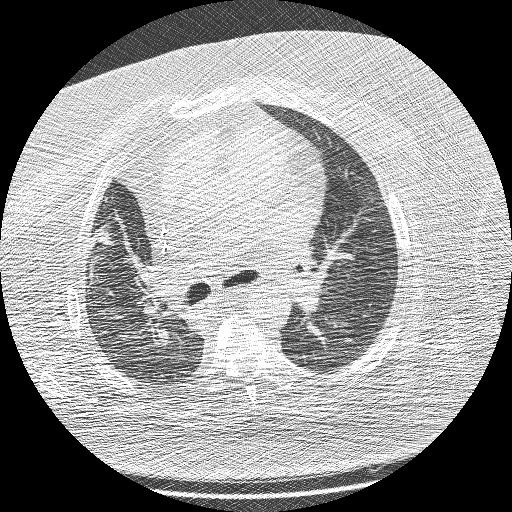
One axial slice (127 of 208, counting up from the lowest) of a chest CT acquired at 120 kVp with the BONE kernel; the image is 370 mm wide and the slice is 1.25 mm thick.
Pulmonary nodule, outlined by all four readers. Box on this slice left=93, top=225, right=115, bottom=246, the union of the readers' outlines on this slice; median longest diameter on this slice 16.9 mm (readers' outlines 14.3–17.1 mm). Median ratings and the readers' spread, for the whole nodule: texture 5/5 (solid) from all four readers; median margin 3/5 (readers ranged 1/5 (indistinct) to 3/5); median sphericity 3/5 (ovoid) (readers ranged 3/5 (ovoid) to 4/5); calcification absent, all four readers agreeing; internal structure soft tissue, all four readers agreeing; subtlety 5/5 from all four readers; malignancy likelihood 5/5, all four readers agreeing. Scale key (1–5): texture non-solid→solid, margin indistinct→circumscribed, sphericity linear→round, subtlety extremely subtle→obvious, malignancy likelihood highly unlikely→highly suspicious of cancer. Box edges are in pixels from the top-left corner of the image.